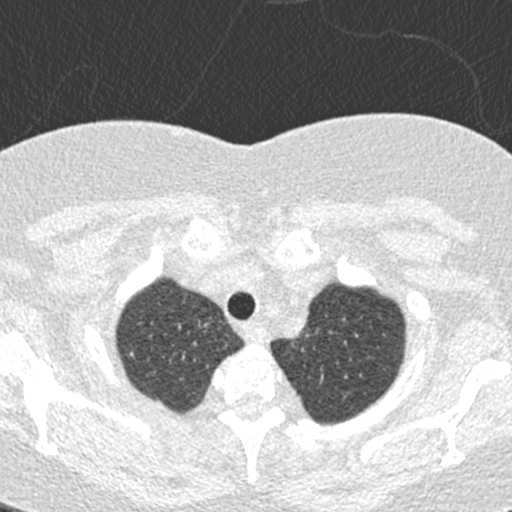
Slice 383/423 of a chest CT, counting up from the lowest; image width 266 mm, slice thickness 0.75 mm. Pulmonary nodule, outlined by two of the four readers. Box on this slice left=129, top=353, right=133, bottom=356, the union of the readers' outlines on this slice; longest diameter on this slice 1.7 mm on average over the two outlines (1.2–2.3 mm). Ratings, by the readers' most common answer with dissent counted, for the whole nodule: texture 5/5 (solid) from both readers; margin 5/5 (circumscribed) from both readers; sphericity 5/5 (round), both readers agreeing; calcification solid calcification, both readers agreeing; internal structure soft tissue from both readers; subtlety 5/5, both readers agreeing; malignancy likelihood 1/5, both readers agreeing. Scale key (1–5): texture non-solid→solid, margin indistinct→circumscribed, sphericity linear→round, subtlety extremely subtle→obvious, malignancy likelihood highly unlikely→highly suspicious of cancer. Box edges are in pixels from the top-left corner of the image.
Tube voltage 120 kVp; convolution kernel B30f.